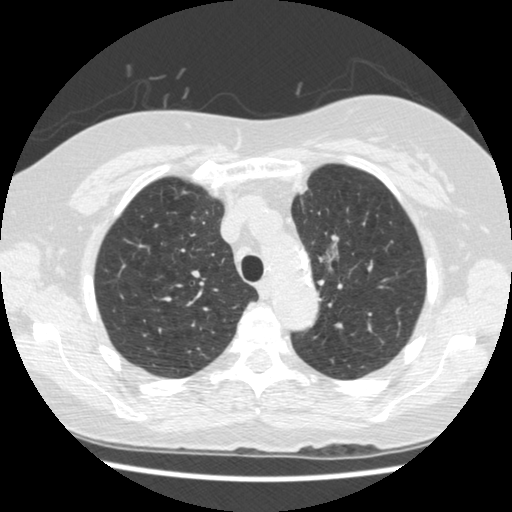
Axial slice 353 of 474 of a chest CT (slice 1 is the lowest), reconstructed with the STANDARD kernel at 120 kVp; 1.25 mm slice thickness and 320 mm image width.
Pulmonary nodule at left=319, top=246, right=339, bottom=272 (box = that reader's outline on this slice), outlined by one of the four readers; longest diameter on this slice 16.7 mm. Ratings by that reader, for the whole nodule: texture 1/5 (non-solid); margin 2/5; sphericity 3/5 (ovoid); calcification absent; internal structure soft tissue; subtlety 3/5; malignancy likelihood 2/5. Scale key (1–5): texture non-solid→solid, margin indistinct→circumscribed, sphericity linear→round, subtlety extremely subtle→obvious, malignancy likelihood highly unlikely→highly suspicious of cancer. Box edges are in pixels from the top-left corner of the image.